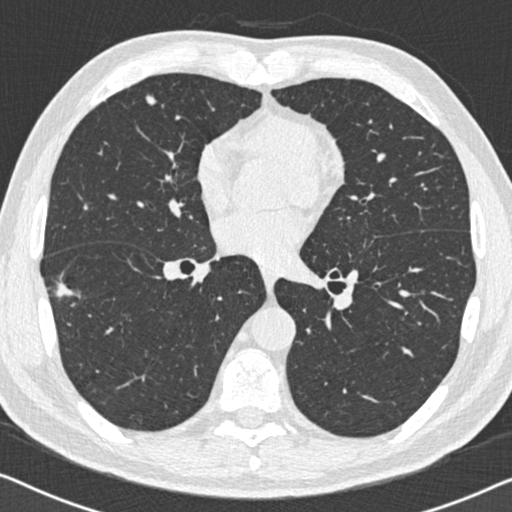
Axial chest CT slice 299 of 558 (counted from the lowest slice); 0.75 mm thick, image width 332 mm. Two pulmonary nodules are outlined on this slice; from the image's left to its right: (1) Pulmonary nodule at left=47, top=272, right=81, bottom=303 (box = the union of the readers' outlines on this slice), outlined by all four readers; the four outlines give a longest diameter on this slice between 12.2 and 20.9 mm. The readers' ratings, as ranges where they differ, for the whole nodule: texture from 3/5 (part-solid) to 5/5 (solid) across the four readers; margin from 1/5 (indistinct) to 4/5 across the four readers; sphericity from 2/5 to 4/5 across the four readers; calcification absent, all four readers agreeing; internal structure soft tissue from all four readers; subtlety rated between 4 and 5 out of 5 by the four readers; malignancy likelihood 4–5/5 (the readers disagree). (2) Pulmonary nodule at left=145, top=94, right=157, bottom=106 (box = the union of the readers' outlines on this slice), outlined by all four readers; longest diameter on this slice 7.9 mm on average over the four outlines (6.9–9.2 mm). Ratings, by the readers' most common answer with dissent counted, for the whole nodule: texture 5/5 (solid) by three of four readers; the rest gave 4/5 (one); margin 4/5 by three of four readers; the rest gave 5/5 (circumscribed) (one); most readers (three of four) put sphericity at 3/5 (ovoid), others 4/5 (one); calcification absent from all four readers; internal structure soft tissue from all four readers; most readers (three of four) put subtlety at 4/5, others 5/5 (one); most readers (three of four) put malignancy likelihood at 3/5, others 4/5 (one). Scale key (1–5): texture non-solid→solid, margin indistinct→circumscribed, sphericity linear→round, subtlety extremely subtle→obvious, malignancy likelihood highly unlikely→highly suspicious of cancer. Box edges are in pixels from the top-left corner of the image.
Scan settings: 120 kVp, B30f reconstruction kernel.